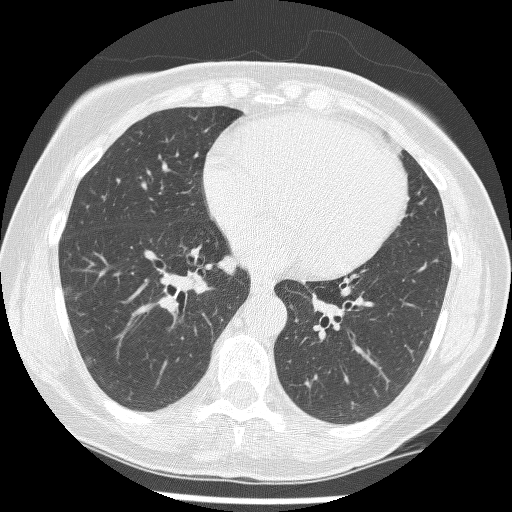
One axial slice (107 of 241, counting up from the lowest) of a chest CT acquired at 120 kVp with the BONE kernel; the image is 302 mm wide and the slice is 1.25 mm thick.
Two pulmonary nodules on this slice, listed from the image's left to its right. (1) Pulmonary nodule at left=63, top=284, right=78, bottom=302 (box = the union of the readers' outlines on this slice), outlined by two of the four readers; median longest diameter on this slice 11.3 mm (readers' outlines 10.5–12.1 mm). Ratings, median across the readers with their spread, for the whole nodule: texture 1/5 (non-solid), both readers agreeing; margin 1.5/5 at the median of two readers, spread 1/5 (indistinct) to 2/5; sphericity 2.5/5 at the median of two readers, spread 2/5 to 3/5 (ovoid); calcification absent, both readers agreeing; internal structure soft tissue from both readers; subtlety 1.5/5 at the median of two readers, spread 1–2; malignancy likelihood 3/5, both readers agreeing. (2) Pulmonary nodule, outlined by two of the four readers. Box on this slice left=84, top=354, right=94, bottom=368, the union of the readers' outlines on this slice; longest diameter on this slice 8.6 mm on average over the two outlines (7.7–9.5 mm). The readers' prevailing ratings and who disagreed, for the whole nodule: texture 1/5 (non-solid), both readers agreeing; margin split among the readers: 1/5 (indistinct) (one), 3/5 (one); sphericity 4/5 from both readers; calcification absent from both readers; internal structure soft tissue from both readers; subtlety split among the readers: 1/5 (one), 3/5 (one); malignancy likelihood 3/5 from both readers. Scale key (1–5): texture non-solid→solid, margin indistinct→circumscribed, sphericity linear→round, subtlety extremely subtle→obvious, malignancy likelihood highly unlikely→highly suspicious of cancer. Box edges are in pixels from the top-left corner of the image.